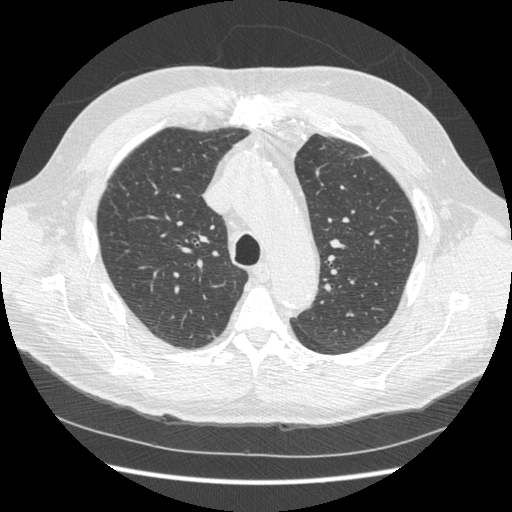
Axial chest CT slice 255 of 369 (counted from the lowest slice); tube voltage 120 kVp, convolution kernel STANDARD; slices 1.25 mm thick, image width 360 mm.
Pulmonary nodule outlined by one of the four readers; box left=206, top=335, right=211, bottom=340 (that reader's outline on this slice); longest diameter on this slice 4.5 mm. Ratings by that reader, for the whole nodule: texture 5/5 (solid); margin 1/5 (indistinct); sphericity 3/5 (ovoid); calcification absent; internal structure soft tissue; subtlety 5/5; malignancy likelihood 2/5. Scale key (1–5): texture non-solid→solid, margin indistinct→circumscribed, sphericity linear→round, subtlety extremely subtle→obvious, malignancy likelihood highly unlikely→highly suspicious of cancer. Box edges are in pixels from the top-left corner of the image.